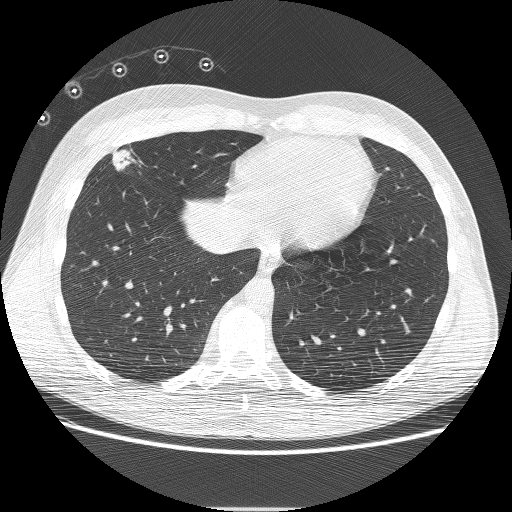
Axial chest CT slice 63 of 230 (counted from the lowest slice); tube voltage 120 kVp, convolution kernel BONE; slices 1.25 mm thick, image width 375 mm.
Pulmonary nodule, outlined by all four readers. Box on this slice left=111, top=149, right=138, bottom=172, the union of the readers' outlines on this slice; longest diameter on this slice 17.6–20.0 mm across the four outlines. The readers' ratings, as ranges where they differ, for the whole nodule: texture 5/5 (solid) from all four readers; margin from 3/5 to 5/5 (circumscribed) across the four readers; sphericity from 3/5 (ovoid) to 4/5 across the four readers; calcification absent from all four readers; internal structure soft tissue, all four readers agreeing; subtlety 5/5, all four readers agreeing; malignancy likelihood 4–5/5 (the readers disagree). Scale key (1–5): texture non-solid→solid, margin indistinct→circumscribed, sphericity linear→round, subtlety extremely subtle→obvious, malignancy likelihood highly unlikely→highly suspicious of cancer. Box edges are in pixels from the top-left corner of the image.